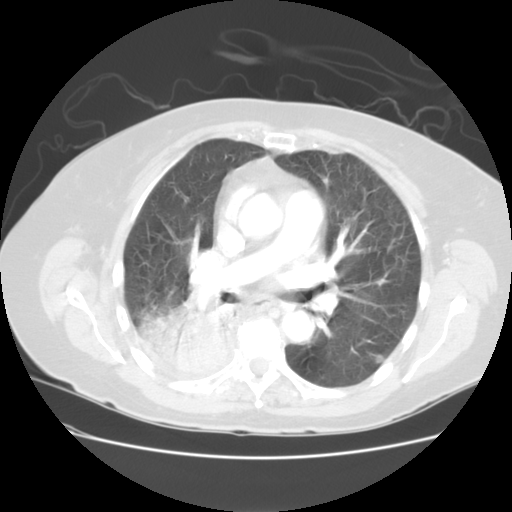
Axial chest CT slice 92 of 133 (counted from the lowest slice); 2.50 mm thick, image width 360 mm. Pulmonary nodule outlined by all four readers; box left=375, top=354, right=385, bottom=363 (the union of the readers' outlines on this slice); the four outlines give a longest diameter on this slice between 6.0 and 8.0 mm. Ratings across the readers, for the whole nodule: texture 5/5 (solid) from all four readers; margin from 3/5 to 5/5 (circumscribed) across the four readers; sphericity from 3/5 (ovoid) to 5/5 (round) across the four readers; calcification absent from all four readers; internal structure soft tissue from all four readers; subtlety 4–5/5 (the readers disagree); malignancy likelihood rated between 2 and 3 out of 5 by the four readers. Scale key (1–5): texture non-solid→solid, margin indistinct→circumscribed, sphericity linear→round, subtlety extremely subtle→obvious, malignancy likelihood highly unlikely→highly suspicious of cancer. Box edges are in pixels from the top-left corner of the image.
Tube voltage 120 kVp; convolution kernel STANDARD.